One axial slice (124 of 484, counting up from the lowest) of a chest CT acquired at 120 kVp with the STANDARD kernel; the image is 300 mm wide and the slice is 1.25 mm thick.
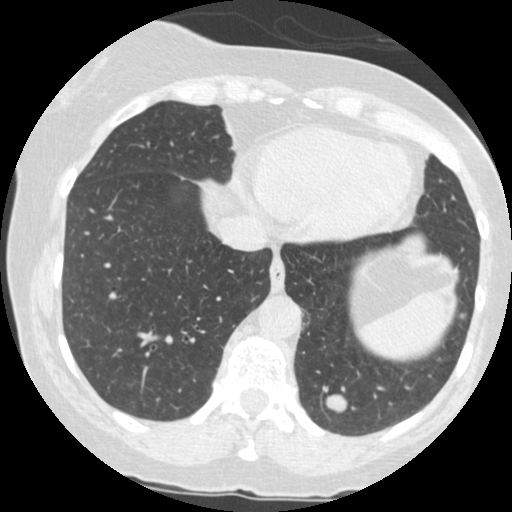
Two pulmonary nodules are outlined on this slice; from the image's left to its right: (1) Pulmonary nodule outlined by all four readers; box left=325, top=393, right=349, bottom=413 (the union of the readers' outlines on this slice); longest diameter on this slice 12.4–15.1 mm across the four outlines. Ratings across the readers, for the whole nodule: texture 5/5 (solid) from all four readers; margin 5/5 (circumscribed), all four readers agreeing; sphericity from 3/5 (ovoid) to 5/5 (round) across the four readers; calcification absent, all four readers agreeing; internal structure soft tissue from all four readers; subtlety 5/5 from all four readers; malignancy likelihood from 2/5 to 5/5 across the four readers. (2) Pulmonary nodule outlined by all four readers, three of them on this slice; box left=458, top=312, right=467, bottom=320 (the union of the readers' outlines on this slice); longest diameter on this slice 1.7–5.4 mm across the three outlines. Ratings across the readers, for the whole nodule: texture from 4/5 to 5/5 (solid) across the four readers; margin from 4/5 to 5/5 (circumscribed) across the four readers; sphericity from 3/5 (ovoid) to 5/5 (round) across the four readers; calcification absent from all four readers; internal structure soft tissue, all four readers agreeing; subtlety rated between 2 and 4 out of 5 by the four readers; malignancy likelihood from 1/5 to 3/5 across the four readers. Scale key (1–5): texture non-solid→solid, margin indistinct→circumscribed, sphericity linear→round, subtlety extremely subtle→obvious, malignancy likelihood highly unlikely→highly suspicious of cancer. Box edges are in pixels from the top-left corner of the image.